Axial chest CT slice 571 of 733 (counted from the lowest slice); tube voltage 120 kVp, convolution kernel B50f; slices 0.60 mm thick, image width 326 mm.
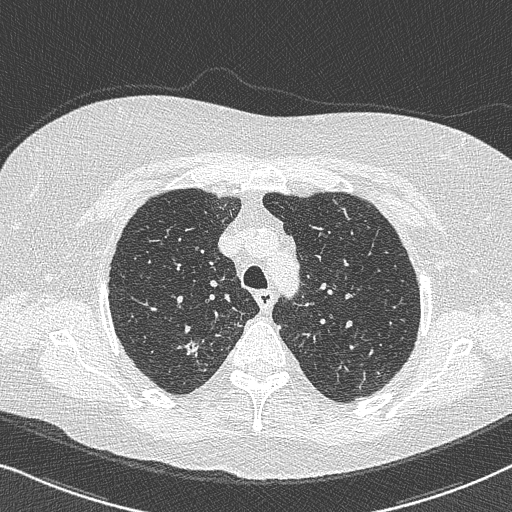
Pulmonary nodule at left=180, top=339, right=202, bottom=357 (box = the union of the readers' outlines on this slice), outlined by all four readers, three of them on this slice; the three outlines give a longest diameter on this slice between 8.0 and 13.7 mm. The readers' ratings, as ranges where they differ, for the whole nodule: texture from 4/5 to 5/5 (solid) across the four readers; margin from 1/5 (indistinct) to 4/5 across the four readers; sphericity from 2/5 to 5/5 (round) across the four readers; calcification absent, all four readers agreeing; internal structure soft tissue, all four readers agreeing; subtlety 4–5/5 (the readers disagree); malignancy likelihood 4–5/5 (the readers disagree). Scale key (1–5): texture non-solid→solid, margin indistinct→circumscribed, sphericity linear→round, subtlety extremely subtle→obvious, malignancy likelihood highly unlikely→highly suspicious of cancer. Box edges are in pixels from the top-left corner of the image.